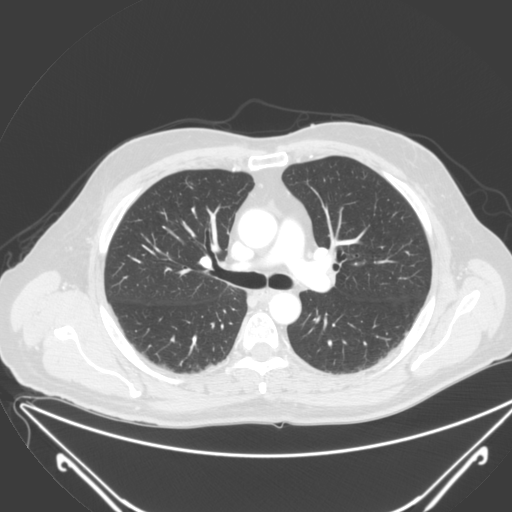
This is axial slice 155 of 250 (slice 1 is the lowest) of a chest CT; the image is 427 mm wide and the slice is 2.00 mm thick. No nodule of 3 mm or larger was outlined by any of the four readers on this slice.
Acquired at 120 kVp and reconstructed with the B kernel.